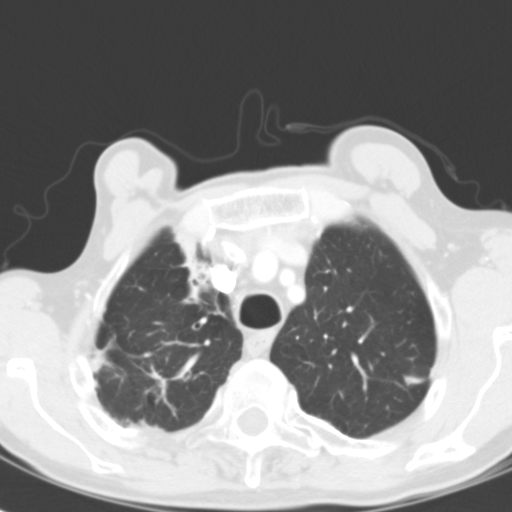
Chest CT, axial plane, 120 kVp, kernel B31f. Slice 93/116 from the bottom of the scan; thickness 3.00 mm; image width 280 mm.
Pulmonary nodule, outlined by all four readers. Box on this slice left=403, top=374, right=426, bottom=387, the union of the readers' outlines on this slice; the four outlines give a longest diameter on this slice between 10.6 and 13.3 mm. Ratings across the readers, for the whole nodule: texture from 3/5 (part-solid) to 5/5 (solid) across the four readers; margin from 3/5 to 5/5 (circumscribed) across the four readers; sphericity from 3/5 (ovoid) to 4/5 across the four readers; calcification absent from all four readers; internal structure: soft tissue (three), air (one); subtlety 5/5, all four readers agreeing; malignancy likelihood rated between 2 and 5 out of 5 by the four readers. Scale key (1–5): texture non-solid→solid, margin indistinct→circumscribed, sphericity linear→round, subtlety extremely subtle→obvious, malignancy likelihood highly unlikely→highly suspicious of cancer. Box edges are in pixels from the top-left corner of the image.